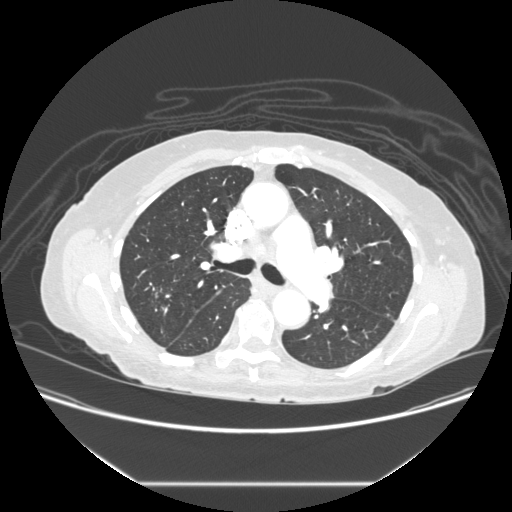
Chest CT, axial plane, 120 kVp, kernel STANDARD. Slice 153/238 from the bottom of the scan; thickness 1.25 mm; image width 400 mm.
No nodule 3 mm or larger was outlined here by any reader.